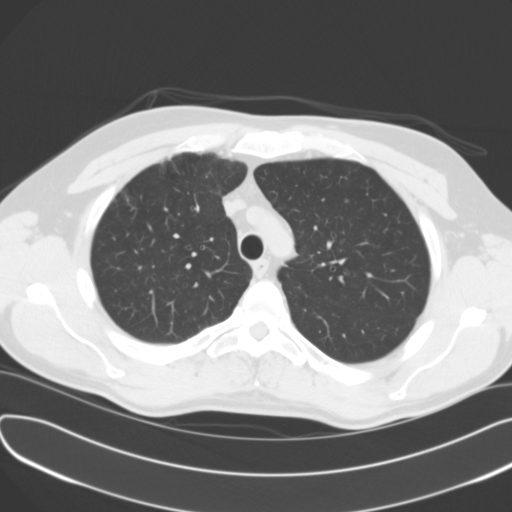
Slice 97/131 of a chest CT, counting up from the lowest; image width 369 mm, slice thickness 3.00 mm. Pulmonary nodule at left=159, top=164, right=167, bottom=174 (box = the one reader's outline on this slice), outlined by all four readers, one of them on this slice; longest diameter on this slice 8.7 mm. The readers' ratings, as ranges where they differ, for the whole nodule: texture from 4/5 to 5/5 (solid) across the four readers; margin from 1/5 (indistinct) to 4/5 across the four readers; sphericity from 2/5 to 5/5 (round) across the four readers; calcification absent, all four readers agreeing; internal structure soft tissue from all four readers; subtlety from 2/5 to 5/5 across the four readers; malignancy likelihood from 1/5 to 5/5 across the four readers. Scale key (1–5): texture non-solid→solid, margin indistinct→circumscribed, sphericity linear→round, subtlety extremely subtle→obvious, malignancy likelihood highly unlikely→highly suspicious of cancer. Box edges are in pixels from the top-left corner of the image.
Scan settings: 120 kVp, B31f reconstruction kernel.